Axial chest CT slice 173 of 484 (counted from the lowest slice); tube voltage 120 kVp, convolution kernel STANDARD; slices 1.25 mm thick, image width 300 mm.
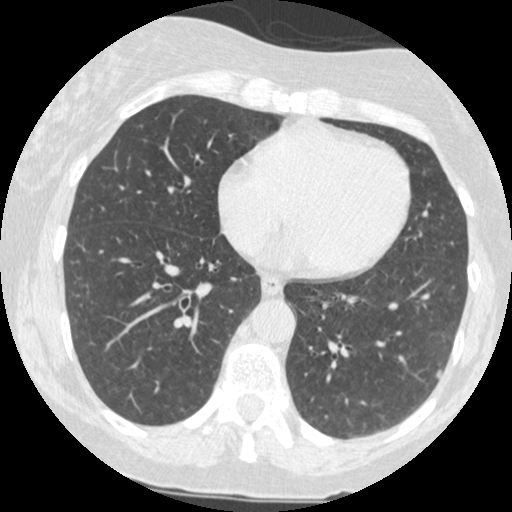
Pulmonary nodule, outlined by three of the four readers. Box on this slice left=436, top=369, right=441, bottom=379, the union of the readers' outlines on this slice; median longest diameter on this slice 5.6 mm (readers' outlines 5.0–5.6 mm). Ratings, median across the readers with their spread, for the whole nodule: texture 5/5 (solid), all three readers agreeing; median margin 5/5 (circumscribed) (readers ranged 4/5 to 5/5 (circumscribed)); sphericity 4/5 at the median of three readers, spread 3/5 (ovoid) to 4/5; calcification absent, all three readers agreeing; internal structure soft tissue from all three readers; subtlety 4/5 at the median of three readers, spread 3–4; malignancy likelihood 3/5 at the median of three readers, spread 1–3. Scale key (1–5): texture non-solid→solid, margin indistinct→circumscribed, sphericity linear→round, subtlety extremely subtle→obvious, malignancy likelihood highly unlikely→highly suspicious of cancer. Box edges are in pixels from the top-left corner of the image.